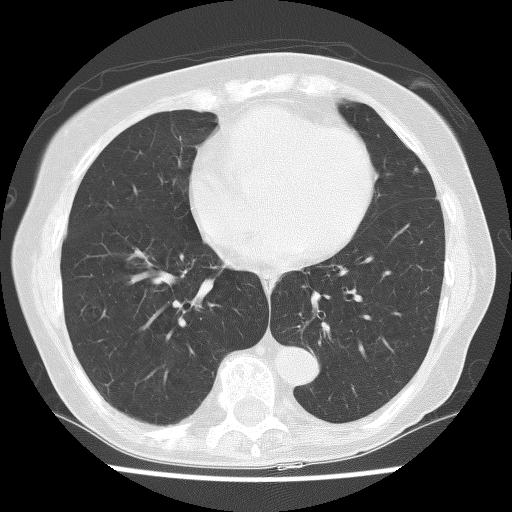
Slice 52/120 of a chest CT, counting up from the lowest; image width 295 mm, slice thickness 2.50 mm. Pulmonary nodule, outlined by one of the four readers. Box on this slice left=414, top=166, right=419, bottom=172, that reader's outline on this slice; longest diameter on this slice 4.5 mm. Ratings by that reader, for the whole nodule: texture 5/5 (solid); margin 5/5 (circumscribed); sphericity 4/5; calcification absent; internal structure soft tissue; subtlety 3/5; malignancy likelihood 3/5. Scale key (1–5): texture non-solid→solid, margin indistinct→circumscribed, sphericity linear→round, subtlety extremely subtle→obvious, malignancy likelihood highly unlikely→highly suspicious of cancer. Box edges are in pixels from the top-left corner of the image.
Acquired at 140 kVp and reconstructed with the BONE kernel.